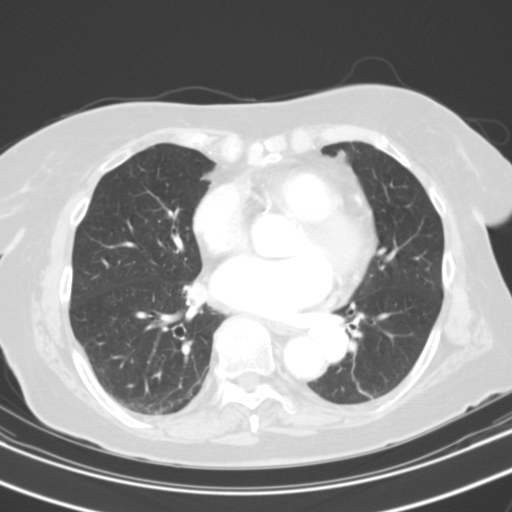
Slice 50/109 of a chest CT, counting up from the lowest; image width 322 mm, slice thickness 3.00 mm. Pulmonary nodule at left=187, top=282, right=208, bottom=308 (box = the union of the readers' outlines on this slice), outlined by all four readers; longest diameter on this slice 15.7–16.8 mm across the four outlines. Ratings across the readers, for the whole nodule: texture 5/5 (solid), all four readers agreeing; margin from 2/5 to 5/5 (circumscribed) across the four readers; sphericity from 4/5 to 5/5 (round) across the four readers; calcification absent, all four readers agreeing; internal structure soft tissue from all four readers; subtlety rated between 3 and 5 out of 5 by the four readers; malignancy likelihood rated between 3 and 5 out of 5 by the four readers. Scale key (1–5): texture non-solid→solid, margin indistinct→circumscribed, sphericity linear→round, subtlety extremely subtle→obvious, malignancy likelihood highly unlikely→highly suspicious of cancer. Box edges are in pixels from the top-left corner of the image.
Tube voltage 130 kVp; convolution kernel B31s.